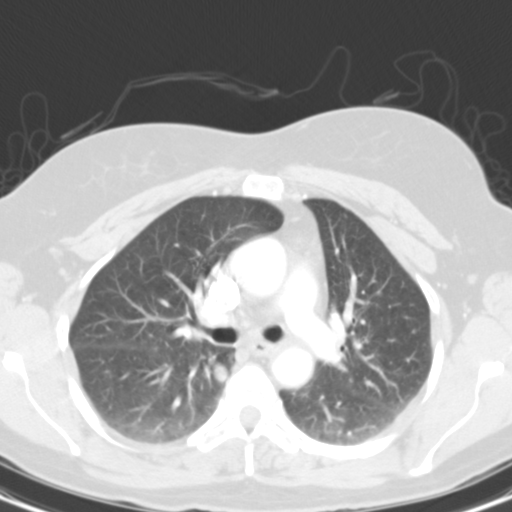
Axial slice 66 of 94 of a chest CT (slice 1 is the lowest), reconstructed with the B31s kernel at 130 kVp; 3.00 mm slice thickness and 292 mm image width.
Pulmonary nodule outlined by all four readers; box left=213, top=362, right=229, bottom=384 (the union of the readers' outlines on this slice); median longest diameter on this slice 11.8 mm (readers' outlines 11.0–12.2 mm). Median ratings and the readers' spread, for the whole nodule: texture 5/5 (solid) at the median of four readers, spread 4/5 to 5/5 (solid); margin 4/5 at the median of four readers, spread 4/5 to 5/5 (circumscribed); median sphericity 4/5 (readers ranged 4/5 to 5/5 (round)); calcification absent, all four readers agreeing; internal structure soft tissue from all four readers; subtlety 5/5, all four readers agreeing; malignancy likelihood 4/5 at the median of four readers, spread 2–5. Scale key (1–5): texture non-solid→solid, margin indistinct→circumscribed, sphericity linear→round, subtlety extremely subtle→obvious, malignancy likelihood highly unlikely→highly suspicious of cancer. Box edges are in pixels from the top-left corner of the image.